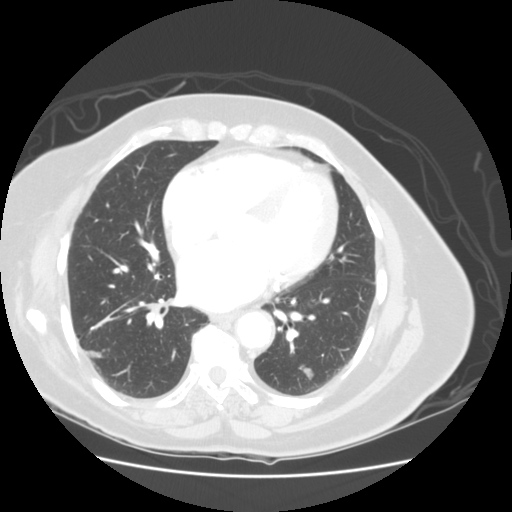
Axial chest CT slice 47 of 114 (counted from the lowest slice); 2.50 mm thick, image width 360 mm. Pulmonary nodule at left=299, top=364, right=315, bottom=380 (box = the union of the readers' outlines on this slice), outlined by three of the four readers; median longest diameter on this slice 12.1 mm (readers' outlines 9.8–12.9 mm). Median ratings and the readers' spread, for the whole nodule: texture 5/5 (solid), all three readers agreeing; margin 4/5 at the median of three readers, spread 4/5 to 5/5 (circumscribed); sphericity 3/5 (ovoid), all three readers agreeing; calcification absent from all three readers; internal structure soft tissue, all three readers agreeing; subtlety 5/5 from all three readers; median malignancy likelihood 5/5 (readers ranged 2–5). Scale key (1–5): texture non-solid→solid, margin indistinct→circumscribed, sphericity linear→round, subtlety extremely subtle→obvious, malignancy likelihood highly unlikely→highly suspicious of cancer. Box edges are in pixels from the top-left corner of the image.
Tube voltage 120 kVp; convolution kernel STANDARD.